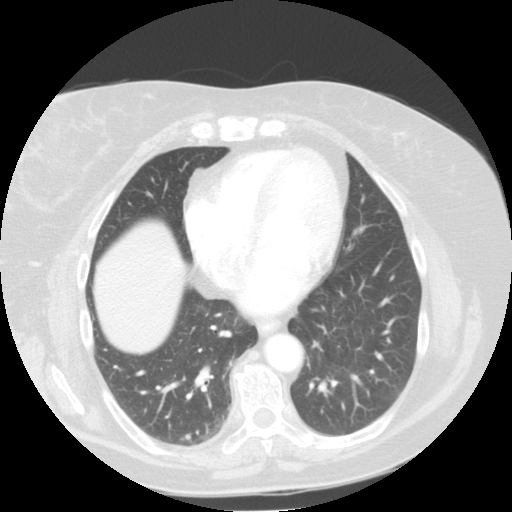
Slice 54/113 of a chest CT, counting up from the lowest; image width 360 mm, slice thickness 2.50 mm. Pulmonary nodule at left=185, top=434, right=191, bottom=439 (box = that reader's outline on this slice), outlined by one of the four readers; longest diameter on this slice 5.1 mm. Ratings by that reader, for the whole nodule: texture 5/5 (solid); margin 5/5 (circumscribed); sphericity 5/5 (round); calcification absent; internal structure soft tissue; subtlety 2/5; malignancy likelihood 2/5. Scale key (1–5): texture non-solid→solid, margin indistinct→circumscribed, sphericity linear→round, subtlety extremely subtle→obvious, malignancy likelihood highly unlikely→highly suspicious of cancer. Box edges are in pixels from the top-left corner of the image.
Tube voltage 120 kVp; convolution kernel STANDARD.